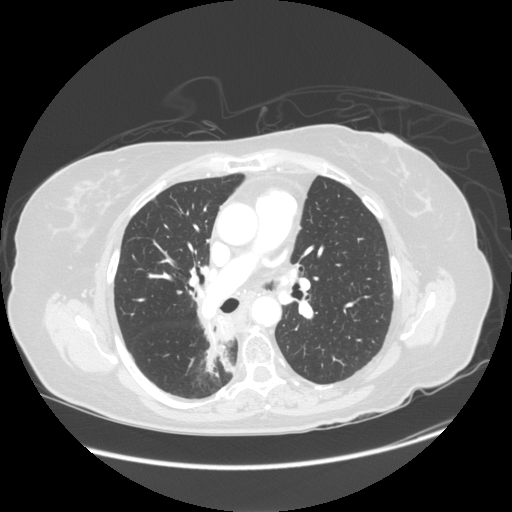
Axial slice 86 of 133 of a chest CT (slice 1 is the lowest), reconstructed with the STANDARD kernel at 120 kVp; 2.50 mm slice thickness and 420 mm image width.
None of the four readers outlined a nodule of 3 mm or more on this slice.